One axial slice (67 of 115, counting up from the lowest) of a chest CT acquired at 130 kVp with the B31s kernel; the image is 334 mm wide and the slice is 3.00 mm thick.
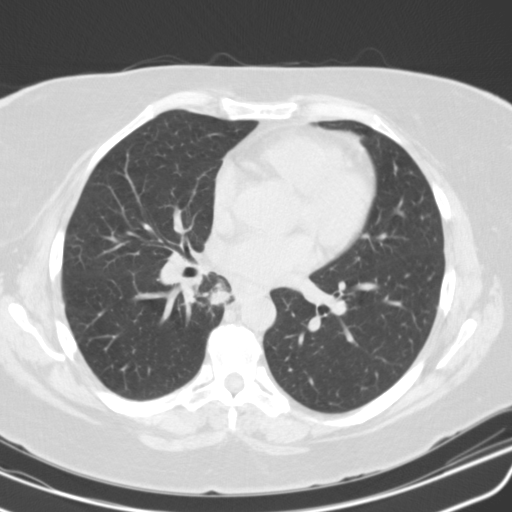
Pulmonary nodule, outlined by three of the four readers. Box on this slice left=181, top=281, right=232, bottom=305, the union of the readers' outlines on this slice; longest diameter on this slice 12.5–34.9 mm across the three outlines. Ratings across the readers, for the whole nodule: texture from 4/5 to 5/5 (solid) across the three readers; margin from 2/5 to 4/5 across the three readers; sphericity from 2/5 to 5/5 (round) across the three readers; calcification absent from all three readers; internal structure soft tissue from all three readers; subtlety rated between 4 and 5 out of 5 by the three readers; malignancy likelihood 4/5 from all three readers. Scale key (1–5): texture non-solid→solid, margin indistinct→circumscribed, sphericity linear→round, subtlety extremely subtle→obvious, malignancy likelihood highly unlikely→highly suspicious of cancer. Box edges are in pixels from the top-left corner of the image.